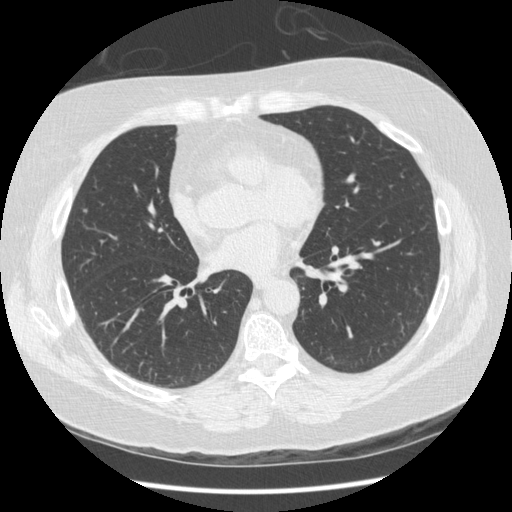
Axial chest CT slice 188 of 436 (counted from the lowest slice); tube voltage 120 kVp, convolution kernel STANDARD; slices 1.25 mm thick, image width 360 mm.
Pulmonary nodule outlined by one of the four readers; box left=83, top=208, right=88, bottom=212 (that reader's outline on this slice); longest diameter on this slice 3.8 mm. That reader's ratings, for the whole nodule: texture 5/5 (solid); margin 5/5 (circumscribed); sphericity 4/5; calcification absent; internal structure soft tissue; subtlety 5/5; malignancy likelihood 3/5. Scale key (1–5): texture non-solid→solid, margin indistinct→circumscribed, sphericity linear→round, subtlety extremely subtle→obvious, malignancy likelihood highly unlikely→highly suspicious of cancer. Box edges are in pixels from the top-left corner of the image.